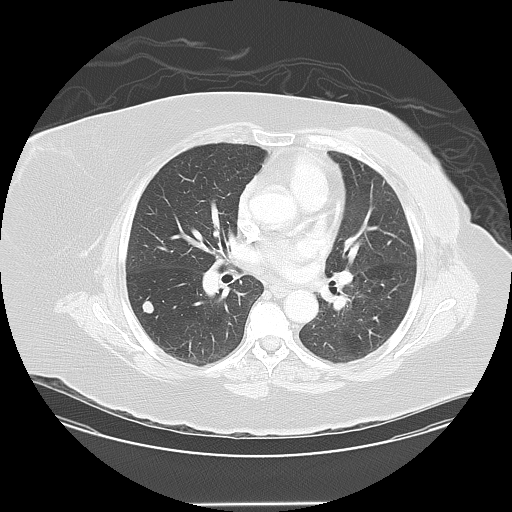
Slice 81/133 of a chest CT, counting up from the lowest; image width 440 mm, slice thickness 2.50 mm. Pulmonary nodule outlined by all four readers; box left=142, top=300, right=154, bottom=313 (the union of the readers' outlines on this slice); median longest diameter on this slice 11.5 mm (readers' outlines 11.5–12.0 mm). Median ratings and the readers' spread, for the whole nodule: texture 5/5 (solid), all four readers agreeing; margin 5/5 (circumscribed) at the median of four readers, spread 4/5 to 5/5 (circumscribed); median sphericity 4/5 (readers ranged 3/5 (ovoid) to 4/5); calcification absent, all four readers agreeing; internal structure soft tissue from all four readers; subtlety 5/5 at the median of four readers, spread 4–5; median malignancy likelihood 3/5 (readers ranged 2–5). Scale key (1–5): texture non-solid→solid, margin indistinct→circumscribed, sphericity linear→round, subtlety extremely subtle→obvious, malignancy likelihood highly unlikely→highly suspicious of cancer. Box edges are in pixels from the top-left corner of the image.
Tube voltage 120 kVp; convolution kernel LUNG.